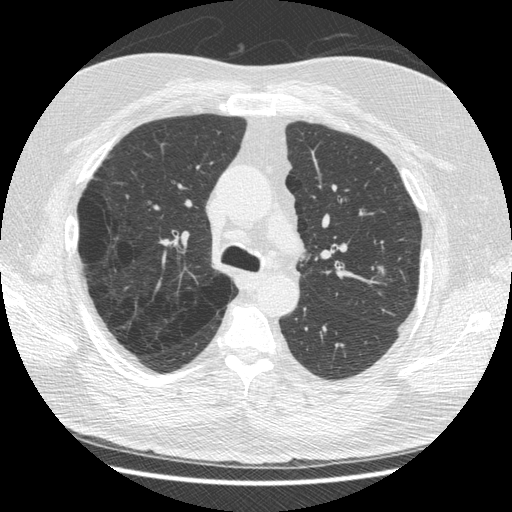
Axial chest CT slice 315 of 487 (counted from the lowest slice); 1.25 mm thick, image width 360 mm. Pulmonary nodule at left=377, top=266, right=385, bottom=278 (box = the union of the readers' outlines on this slice), outlined by two of the four readers; longest diameter on this slice 8.9 mm on average over the two outlines (8.6–9.2 mm). Ratings, by the readers' most common answer with dissent counted, for the whole nodule: texture split among the readers: 3/5 (part-solid) (one), 4/5 (one); margin split among the readers: 2/5 (one), 4/5 (one); sphericity 3/5 (ovoid) from both readers; calcification absent from both readers; internal structure soft tissue from both readers; subtlety split among the readers: 2/5 (one), 3/5 (one); malignancy likelihood split among the readers: 3/5 (one), 4/5 (one). Scale key (1–5): texture non-solid→solid, margin indistinct→circumscribed, sphericity linear→round, subtlety extremely subtle→obvious, malignancy likelihood highly unlikely→highly suspicious of cancer. Box edges are in pixels from the top-left corner of the image.
Acquired at 120 kVp and reconstructed with the STANDARD kernel.